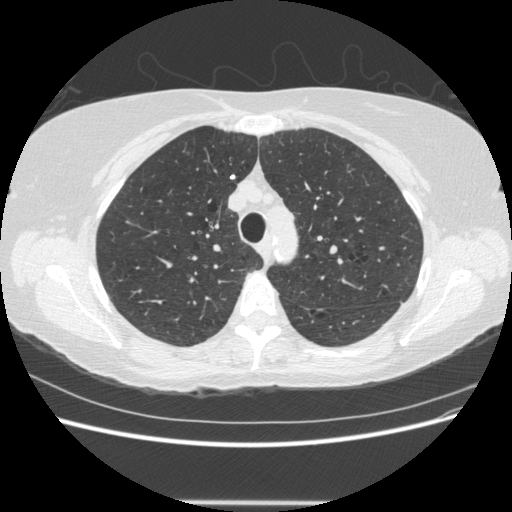
Axial slice 401 of 513 of a chest CT (slice 1 is the lowest), reconstructed with the STANDARD kernel at 120 kVp; 1.25 mm slice thickness and 360 mm image width.
Pulmonary nodule, outlined by two of the four readers. Box on this slice left=229, top=174, right=236, bottom=180, the union of the readers' outlines on this slice; median longest diameter on this slice 4.9 mm (readers' outlines 4.4–5.4 mm). Ratings, median across the readers with their spread, for the whole nodule: texture 5/5 (solid) from both readers; margin 5/5 (circumscribed) from both readers; sphericity 5/5 (round) from both readers; calcification split among the readers: solid calcification (one), absent (one); internal structure soft tissue from both readers; subtlety 3/5, both readers agreeing; median malignancy likelihood 1.5/5 (readers ranged 1–2). Scale key (1–5): texture non-solid→solid, margin indistinct→circumscribed, sphericity linear→round, subtlety extremely subtle→obvious, malignancy likelihood highly unlikely→highly suspicious of cancer. Box edges are in pixels from the top-left corner of the image.